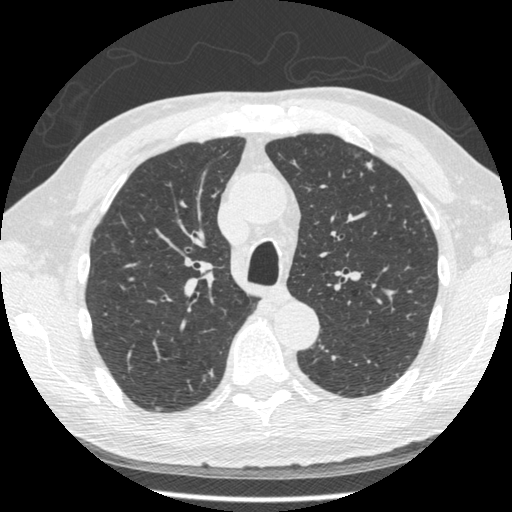
One axial slice (332 of 481, counting up from the lowest) of a chest CT acquired at 120 kVp with the STANDARD kernel; the image is 340 mm wide and the slice is 1.25 mm thick.
Pulmonary nodule outlined by two of the four readers; box left=364, top=158, right=375, bottom=172 (the union of the readers' outlines on this slice); median longest diameter on this slice 9.0 mm (readers' outlines 9.0 mm). Median ratings and the readers' spread, for the whole nodule: median texture 3/5 (part-solid) (readers ranged 2/5 to 4/5); margin 2.5/5 at the median of two readers, spread 1/5 (indistinct) to 4/5; median sphericity 2.5/5 (readers ranged 2/5 to 3/5 (ovoid)); calcification absent from both readers; internal structure soft tissue, both readers agreeing; median subtlety 3/5 (readers ranged 2–4); malignancy likelihood 2/5 at the median of two readers, spread 1–3. Scale key (1–5): texture non-solid→solid, margin indistinct→circumscribed, sphericity linear→round, subtlety extremely subtle→obvious, malignancy likelihood highly unlikely→highly suspicious of cancer. Box edges are in pixels from the top-left corner of the image.